Axial chest CT slice 171 of 308 (counted from the lowest slice); tube voltage 120 kVp, convolution kernel B45f; slices 1.00 mm thick, image width 300 mm.
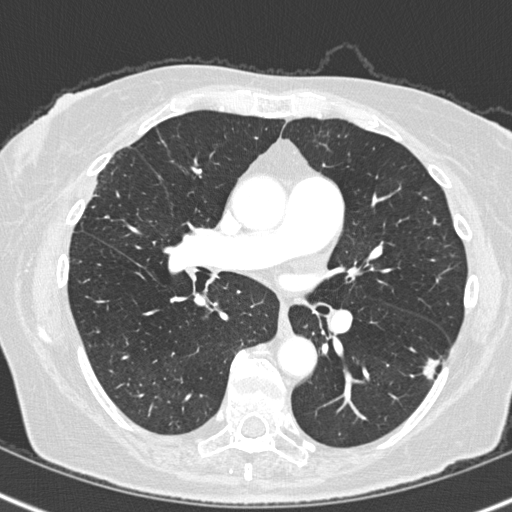
Pulmonary nodule at left=416, top=356, right=441, bottom=381 (box = the union of the readers' outlines on this slice), outlined by all four readers; longest diameter on this slice 13.5–17.7 mm across the four outlines. The readers' ratings, as ranges where they differ, for the whole nodule: texture from 4/5 to 5/5 (solid) across the four readers; margin from 3/5 to 4/5 across the four readers; sphericity from 3/5 (ovoid) to 5/5 (round) across the four readers; calcification absent, all four readers agreeing; internal structure soft tissue from all four readers; subtlety 4–5/5 (the readers disagree); malignancy likelihood from 4/5 to 5/5 across the four readers. Scale key (1–5): texture non-solid→solid, margin indistinct→circumscribed, sphericity linear→round, subtlety extremely subtle→obvious, malignancy likelihood highly unlikely→highly suspicious of cancer. Box edges are in pixels from the top-left corner of the image.